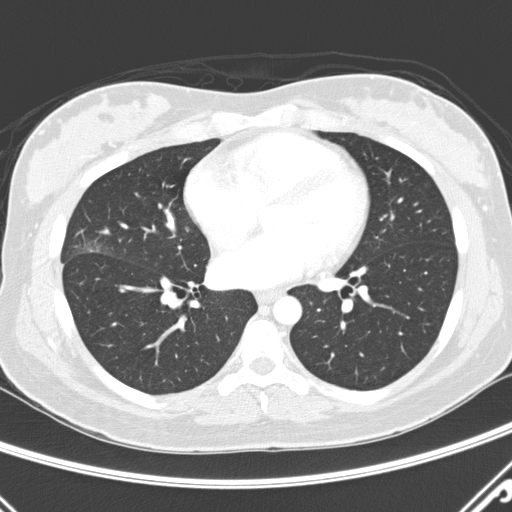
Slice 134/290 of a chest CT, counting up from the lowest; image width 332 mm, slice thickness 2.00 mm. Pulmonary nodule outlined by all four readers, one of them on this slice; box left=84, top=244, right=101, bottom=253 (the one reader's outline on this slice); longest diameter on this slice 11.3 mm. The readers' ratings, as ranges where they differ, for the whole nodule: texture from 3/5 (part-solid) to 5/5 (solid) across the four readers; margin from 1/5 (indistinct) to 3/5 across the four readers; sphericity from 2/5 to 4/5 across the four readers; calcification absent from all four readers; internal structure soft tissue, all four readers agreeing; subtlety 5/5 from all four readers; malignancy likelihood from 3/5 to 5/5 across the four readers. Scale key (1–5): texture non-solid→solid, margin indistinct→circumscribed, sphericity linear→round, subtlety extremely subtle→obvious, malignancy likelihood highly unlikely→highly suspicious of cancer. Box edges are in pixels from the top-left corner of the image.
Scan settings: 120 kVp, D reconstruction kernel.